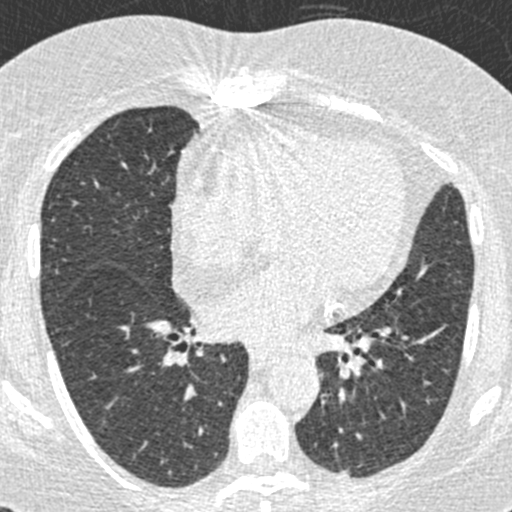
Axial chest CT slice 235 of 423 (counted from the lowest slice); tube voltage 120 kVp, convolution kernel B30f; slices 0.75 mm thick, image width 266 mm.
Pulmonary nodule outlined by one of the four readers; box left=340, top=470, right=351, bottom=476 (that reader's outline on this slice); longest diameter on this slice 6.1 mm. That reader's ratings, for the whole nodule: texture 3/5 (part-solid); margin 3/5; sphericity 3/5 (ovoid); calcification absent; internal structure soft tissue; subtlety 5/5; malignancy likelihood 3/5. Scale key (1–5): texture non-solid→solid, margin indistinct→circumscribed, sphericity linear→round, subtlety extremely subtle→obvious, malignancy likelihood highly unlikely→highly suspicious of cancer. Box edges are in pixels from the top-left corner of the image.